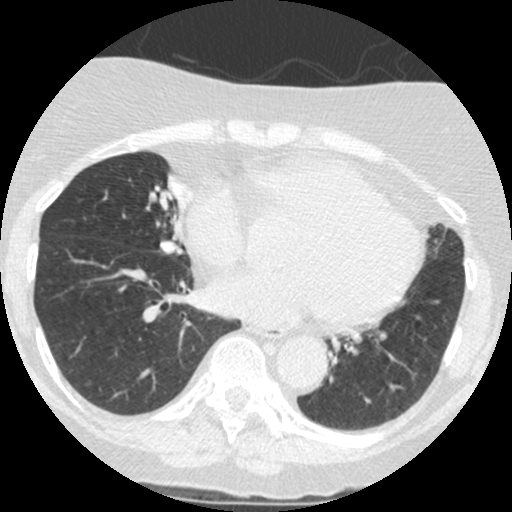
Axial chest CT slice 156 of 426 (counted from the lowest slice); tube voltage 120 kVp, convolution kernel STANDARD; slices 1.25 mm thick, image width 280 mm.
Two pulmonary nodules on this slice, listed from the image's left to its right. (1) Pulmonary nodule outlined by one of the four readers; box left=159, top=240, right=184, bottom=255 (that reader's outline on this slice); longest diameter on this slice 14.4 mm. Ratings by that reader, for the whole nodule: texture 5/5 (solid); margin 4/5; sphericity 4/5; calcification non-central calcification; internal structure soft tissue; subtlety 4/5; malignancy likelihood 2/5. (2) Pulmonary nodule at left=167, top=174, right=179, bottom=194 (box = the union of the readers' outlines on this slice), outlined by all four readers, two of them on this slice; median longest diameter on this slice 12.0 mm (readers' outlines 12.0 mm). Median ratings and the readers' spread, for the whole nodule: median texture 5/5 (solid) (readers ranged 4/5 to 5/5 (solid)); median margin 3.5/5 (readers ranged 2/5 to 5/5 (circumscribed)); sphericity 4/5 at the median of four readers, spread 3/5 (ovoid) to 5/5 (round); calcification: absent (three), non-central calcification (one); internal structure soft tissue from all four readers; subtlety 4.5/5 at the median of four readers, spread 3–5; median malignancy likelihood 3.5/5 (readers ranged 2–4). Scale key (1–5): texture non-solid→solid, margin indistinct→circumscribed, sphericity linear→round, subtlety extremely subtle→obvious, malignancy likelihood highly unlikely→highly suspicious of cancer. Box edges are in pixels from the top-left corner of the image.